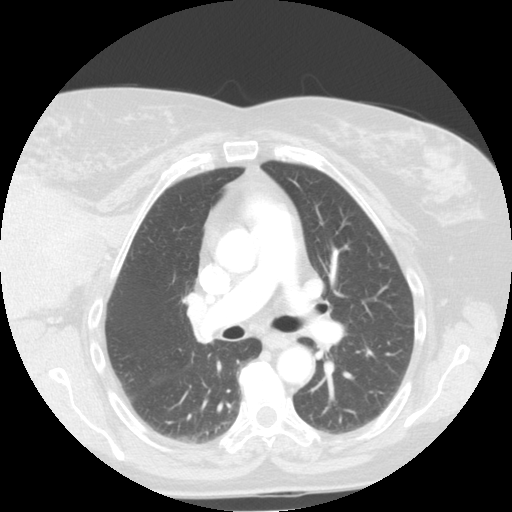
Axial chest CT slice 75 of 113 (counted from the lowest slice); tube voltage 120 kVp, convolution kernel STANDARD; slices 2.50 mm thick, image width 360 mm.
Pulmonary nodule outlined by two of the four readers, one of them on this slice; box left=366, top=348, right=374, bottom=357 (the one reader's outline on this slice); longest diameter on this slice 7.5 mm. Median ratings and the readers' spread, for the whole nodule: texture 5/5 (solid), both readers agreeing; median margin 4.5/5 (readers ranged 4/5 to 5/5 (circumscribed)); sphericity 3.5/5 at the median of two readers, spread 3/5 (ovoid) to 4/5; calcification absent, both readers agreeing; internal structure soft tissue from both readers; subtlety 3/5 at the median of two readers, spread 2–4; malignancy likelihood 3.5/5 at the median of two readers, spread 3–4. Scale key (1–5): texture non-solid→solid, margin indistinct→circumscribed, sphericity linear→round, subtlety extremely subtle→obvious, malignancy likelihood highly unlikely→highly suspicious of cancer. Box edges are in pixels from the top-left corner of the image.